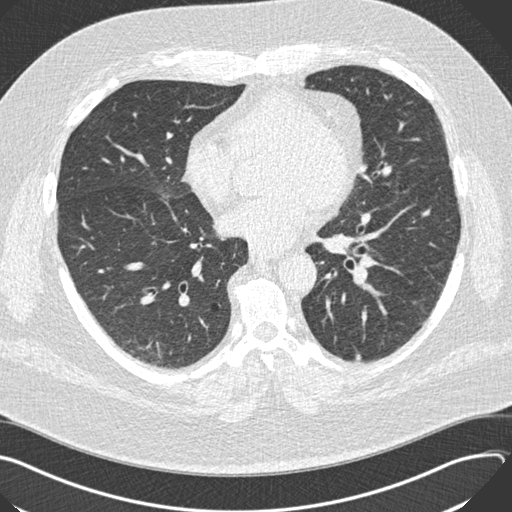
This is axial slice 86 of 187 (slice 1 is the lowest) of a chest CT; the image is 380 mm wide and the slice is 2.00 mm thick. Pulmonary nodule, outlined by all four readers. Box on this slice left=354, top=354, right=362, bottom=360, the union of the readers' outlines on this slice; longest diameter on this slice 4.9 mm on average over the four outlines (3.7–6.8 mm). The readers' prevailing ratings and who disagreed, for the whole nodule: texture 5/5 (solid), all four readers agreeing; most readers (three of four) put margin at 5/5 (circumscribed), others 4/5 (one); sphericity 5/5 (round) by three of four readers; the rest gave 3/5 (ovoid) (one); calcification solid calcification by three of four readers, absent (one); internal structure soft tissue, all four readers agreeing; subtlety 5/5 by three of four readers; the rest gave 4/5 (one); most readers (three of four) put malignancy likelihood at 1/5, others 5/5 (one). Scale key (1–5): texture non-solid→solid, margin indistinct→circumscribed, sphericity linear→round, subtlety extremely subtle→obvious, malignancy likelihood highly unlikely→highly suspicious of cancer. Box edges are in pixels from the top-left corner of the image.
Acquired at 120 kVp and reconstructed with the B30f kernel.